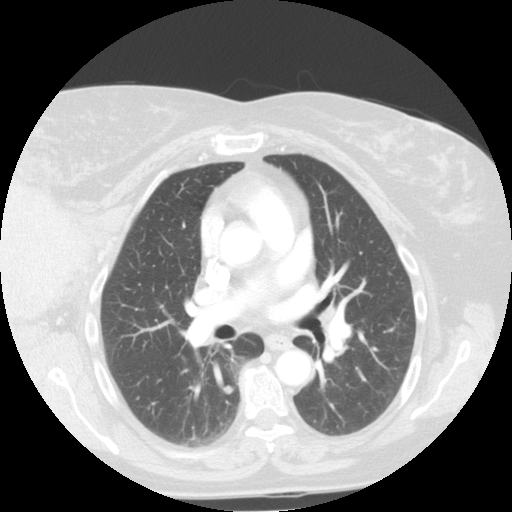
Chest CT, axial plane, 120 kVp, kernel STANDARD. Slice 71/113 from the bottom of the scan; thickness 2.50 mm; image width 360 mm.
Pulmonary nodule at left=223, top=384, right=234, bottom=395 (box = the union of the readers' outlines on this slice), outlined by all four readers; longest diameter on this slice 7.8 mm on average over the four outlines (7.3–8.8 mm). The readers' prevailing ratings and who disagreed, for the whole nodule: texture 5/5 (solid) from all four readers; margin 5/5 (circumscribed) by three of four readers; the rest gave 4/5 (one); sphericity 4/5 by two of four readers; the rest gave 3/5 (ovoid) (one), 5/5 (round) (one); calcification absent, all four readers agreeing; internal structure soft tissue from all four readers; subtlety 3/5 by two of four readers; the rest gave 4/5 (one), 5/5 (one); malignancy likelihood split among the readers: 2/5 (two), 3/5 (two). Scale key (1–5): texture non-solid→solid, margin indistinct→circumscribed, sphericity linear→round, subtlety extremely subtle→obvious, malignancy likelihood highly unlikely→highly suspicious of cancer. Box edges are in pixels from the top-left corner of the image.